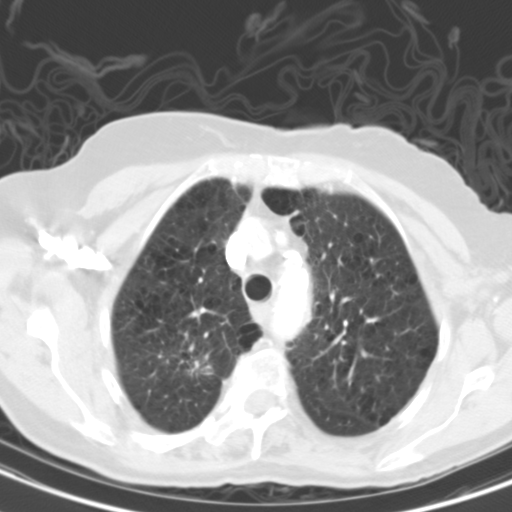
One axial slice (95 of 117, counting up from the lowest) of a chest CT acquired at 130 kVp with the B31s kernel; the image is 290 mm wide and the slice is 3.00 mm thick.
Pulmonary nodule at left=188, top=360, right=202, bottom=375 (box = the union of the readers' outlines on this slice), outlined by all four readers, three of them on this slice; the three outlines give a longest diameter on this slice between 6.6 and 9.9 mm. The readers' ratings, as ranges where they differ, for the whole nodule: texture 5/5 (solid) from all four readers; margin from 1/5 (indistinct) to 4/5 across the four readers; sphericity from 3/5 (ovoid) to 5/5 (round) across the four readers; calcification absent, all four readers agreeing; internal structure soft tissue, all four readers agreeing; subtlety 5/5, all four readers agreeing; malignancy likelihood 5/5 from all four readers. Scale key (1–5): texture non-solid→solid, margin indistinct→circumscribed, sphericity linear→round, subtlety extremely subtle→obvious, malignancy likelihood highly unlikely→highly suspicious of cancer. Box edges are in pixels from the top-left corner of the image.